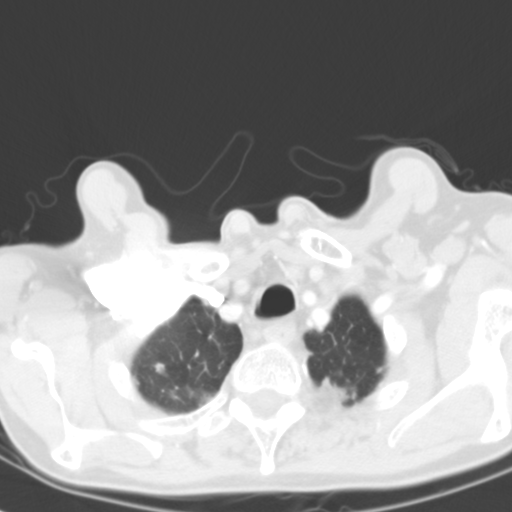
Chest CT, axial plane, 120 kVp, kernel B31f. Slice 104/116 from the bottom of the scan; thickness 3.00 mm; image width 280 mm.
Pulmonary nodule outlined by two of the four readers, one of them on this slice; box left=309, top=352, right=314, bottom=356 (the one reader's outline on this slice); longest diameter on this slice 2.9 mm. The readers' ratings, as ranges where they differ, for the whole nodule: texture 5/5 (solid) from both readers; margin 5/5 (circumscribed), both readers agreeing; sphericity 5/5 (round), both readers agreeing; calcification absent from both readers; internal structure soft tissue from both readers; subtlety 4–5/5 (the readers disagree); malignancy likelihood 1–3/5 (the readers disagree). Scale key (1–5): texture non-solid→solid, margin indistinct→circumscribed, sphericity linear→round, subtlety extremely subtle→obvious, malignancy likelihood highly unlikely→highly suspicious of cancer. Box edges are in pixels from the top-left corner of the image.